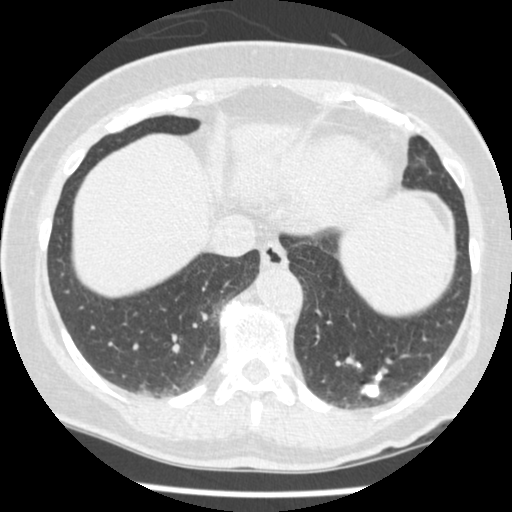
Axial chest CT slice 129 of 465 (counted from the lowest slice); 1.25 mm thick, image width 300 mm. Pulmonary nodule, outlined by all four readers. Box on this slice left=358, top=370, right=385, bottom=401, the union of the readers' outlines on this slice; longest diameter on this slice 14.6 mm on average over the four outlines (10.0–20.7 mm). Ratings, by the readers' most common answer with dissent counted, for the whole nodule: texture 5/5 (solid), all four readers agreeing; margin 4/5 by two of four readers; the rest gave 3/5 (one), 5/5 (circumscribed) (one); most readers (three of four) put sphericity at 4/5, others 3/5 (ovoid) (one); calcification absent by two of four readers, solid calcification (one), central calcification (one); internal structure soft tissue from all four readers; subtlety 5/5 from all four readers; malignancy likelihood 1/5 by two of four readers; the rest gave 4/5 (one), 5/5 (one). Scale key (1–5): texture non-solid→solid, margin indistinct→circumscribed, sphericity linear→round, subtlety extremely subtle→obvious, malignancy likelihood highly unlikely→highly suspicious of cancer. Box edges are in pixels from the top-left corner of the image.
Scan settings: 120 kVp, STANDARD reconstruction kernel.